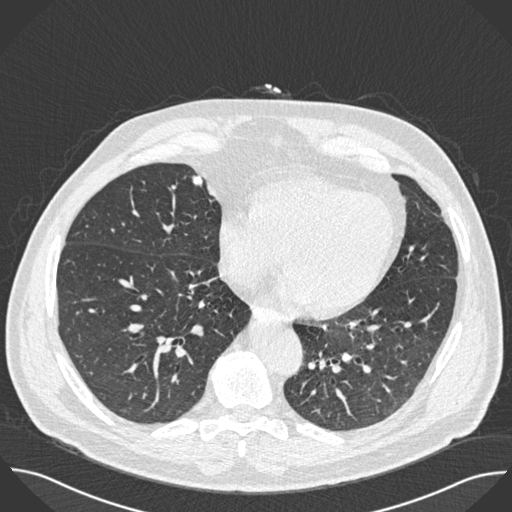
This is axial slice 220 of 493 (slice 1 is the lowest) of a chest CT; the image is 390 mm wide and the slice is 0.75 mm thick. Pulmonary nodule at left=193, top=175, right=203, bottom=186 (box = the union of the readers' outlines on this slice), outlined by all four readers; longest diameter on this slice 8.2 mm on average over the four outlines (7.8–8.7 mm). Ratings, by the readers' most common answer with dissent counted, for the whole nodule: texture 5/5 (solid), all four readers agreeing; margin 5/5 (circumscribed), all four readers agreeing; sphericity 4/5 by three of four readers; the rest gave 3/5 (ovoid) (one); calcification solid calcification by three of four readers, central calcification (one); internal structure soft tissue, all four readers agreeing; subtlety split among the readers: 4/5 (two), 5/5 (two); malignancy likelihood 1/5 from all four readers. Scale key (1–5): texture non-solid→solid, margin indistinct→circumscribed, sphericity linear→round, subtlety extremely subtle→obvious, malignancy likelihood highly unlikely→highly suspicious of cancer. Box edges are in pixels from the top-left corner of the image.
Scan settings: 120 kVp, B30f reconstruction kernel.